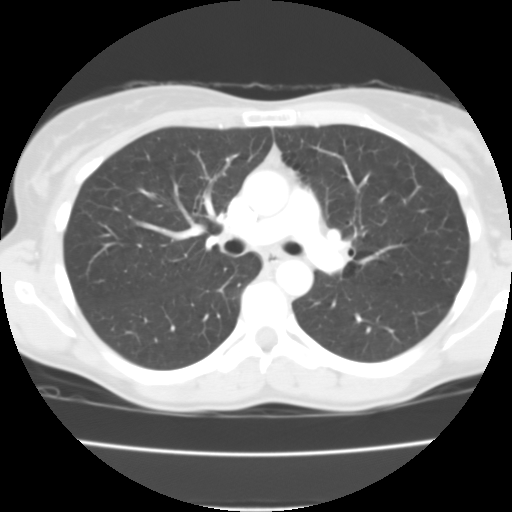
One axial slice (69 of 112, counting up from the lowest) of a chest CT acquired at 135 kVp with the FC01 kernel; the image is 293 mm wide and the slice is 3.00 mm thick.
None of the four readers outlined a nodule of 3 mm or more on this slice.